One axial slice (291 of 481, counting up from the lowest) of a chest CT acquired at 120 kVp with the STANDARD kernel; the image is 380 mm wide and the slice is 1.25 mm thick.
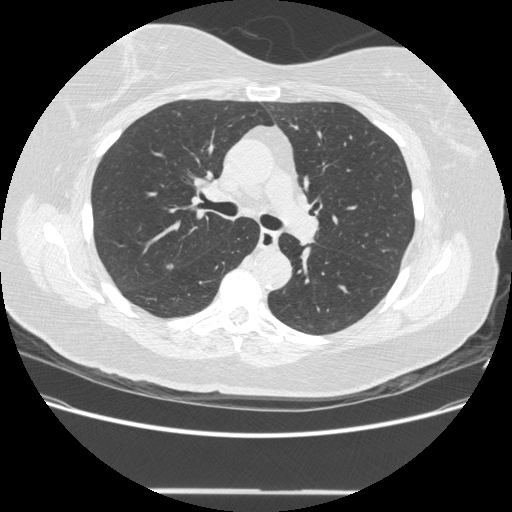
Pulmonary nodule, outlined by three of the four readers. Box on this slice left=164, top=263, right=173, bottom=271, the union of the readers' outlines on this slice; median longest diameter on this slice 6.6 mm (readers' outlines 5.0–7.0 mm). Ratings, median across the readers with their spread, for the whole nodule: texture 4/5, all three readers agreeing; median margin 4/5 (readers ranged 3/5 to 4/5); median sphericity 3/5 (ovoid) (readers ranged 3/5 (ovoid) to 4/5); calcification absent, all three readers agreeing; internal structure soft tissue from all three readers; median subtlety 4/5 (readers ranged 4–5); malignancy likelihood 5/5 at the median of three readers, spread 4–5. Scale key (1–5): texture non-solid→solid, margin indistinct→circumscribed, sphericity linear→round, subtlety extremely subtle→obvious, malignancy likelihood highly unlikely→highly suspicious of cancer. Box edges are in pixels from the top-left corner of the image.